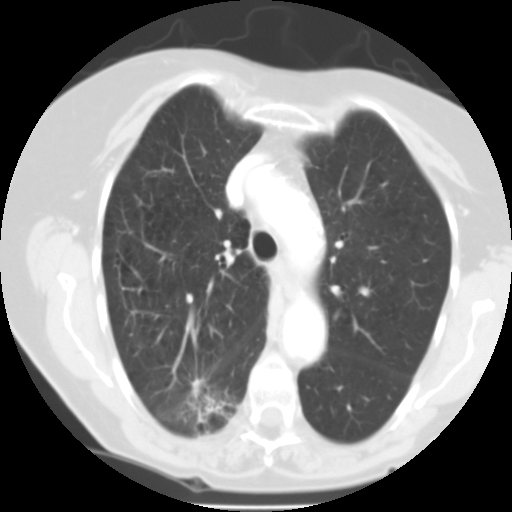
Chest CT, axial plane, 135 kVp, kernel FC01. Slice 70/101 from the bottom of the scan; thickness 3.00 mm; image width 286 mm.
Pulmonary nodule, outlined by three of the four readers. Box on this slice left=190, top=376, right=206, bottom=398, the union of the readers' outlines on this slice; median longest diameter on this slice 11.3 mm (readers' outlines 9.9–11.4 mm). Median ratings and the readers' spread, for the whole nodule: median texture 4/5 (readers ranged 3/5 (part-solid) to 5/5 (solid)); margin 3/5 at the median of three readers, spread 2/5 to 4/5; sphericity 3/5 (ovoid) at the median of three readers, spread 2/5 to 5/5 (round); calcification absent from all three readers; internal structure soft tissue from all three readers; median subtlety 4/5 (readers ranged 4–5); malignancy likelihood 4/5 at the median of three readers, spread 3–4. Scale key (1–5): texture non-solid→solid, margin indistinct→circumscribed, sphericity linear→round, subtlety extremely subtle→obvious, malignancy likelihood highly unlikely→highly suspicious of cancer. Box edges are in pixels from the top-left corner of the image.